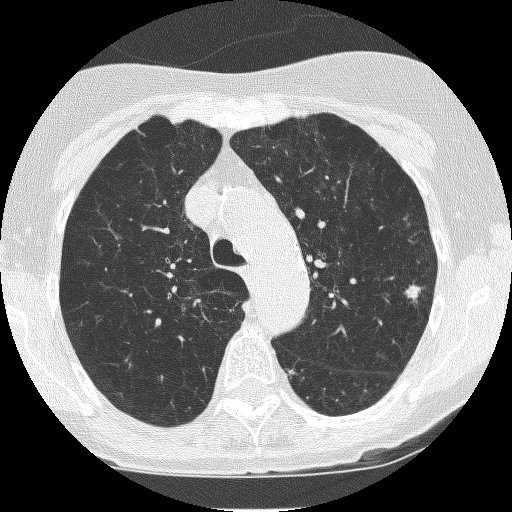
Axial chest CT slice 173 of 235 (counted from the lowest slice); tube voltage 120 kVp, convolution kernel BONE; slices 1.25 mm thick, image width 275 mm.
Pulmonary nodule outlined by all four readers; box left=402, top=282, right=423, bottom=304 (the union of the readers' outlines on this slice); median longest diameter on this slice 10.9 mm (readers' outlines 9.9–11.1 mm). Ratings, median across the readers with their spread, for the whole nodule: texture 5/5 (solid) at the median of four readers, spread 4/5 to 5/5 (solid); margin 4/5 at the median of four readers, spread 1/5 (indistinct) to 4/5; median sphericity 3.5/5 (readers ranged 2/5 to 4/5); calcification: absent (three), central calcification (one); internal structure soft tissue from all four readers; median subtlety 5/5 (readers ranged 4–5); malignancy likelihood 5/5 at the median of four readers, spread 3–5. Scale key (1–5): texture non-solid→solid, margin indistinct→circumscribed, sphericity linear→round, subtlety extremely subtle→obvious, malignancy likelihood highly unlikely→highly suspicious of cancer. Box edges are in pixels from the top-left corner of the image.